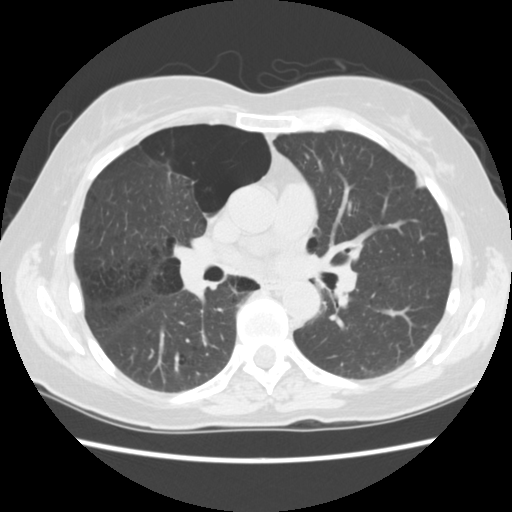
Slice 82/156 of a chest CT, counting up from the lowest; image width 330 mm, slice thickness 2.50 mm. Pulmonary nodule at left=415, top=176, right=424, bottom=189 (box = the union of the readers' outlines on this slice), outlined by three of the four readers; longest diameter on this slice 7.8 mm on average over the three outlines (7.3–8.7 mm). The readers' prevailing ratings and who disagreed, for the whole nodule: texture 5/5 (solid) from all three readers; most readers (two of three) put margin at 5/5 (circumscribed), others 4/5 (one); sphericity 3/5 (ovoid), all three readers agreeing; calcification absent from all three readers; internal structure soft tissue, all three readers agreeing; most readers (two of three) put subtlety at 5/5, others 4/5 (one); malignancy likelihood 2/5 by two of three readers; the rest gave 3/5 (one). Scale key (1–5): texture non-solid→solid, margin indistinct→circumscribed, sphericity linear→round, subtlety extremely subtle→obvious, malignancy likelihood highly unlikely→highly suspicious of cancer. Box edges are in pixels from the top-left corner of the image.
Acquired at 120 kVp and reconstructed with the STANDARD kernel.